One axial slice (171 of 230, counting up from the lowest) of a chest CT acquired at 120 kVp with the BONE kernel; the image is 310 mm wide and the slice is 1.25 mm thick.
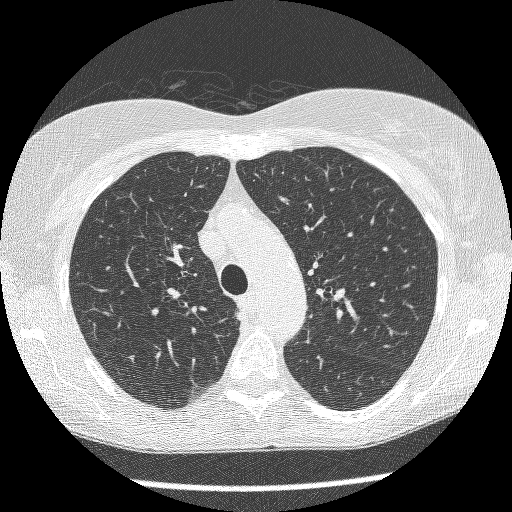
This slice carries no reader outline of a nodule 3 mm or larger.